One axial slice (99 of 126, counting up from the lowest) of a chest CT acquired at 135 kVp with the FC01 kernel; the image is 381 mm wide and the slice is 3.00 mm thick.
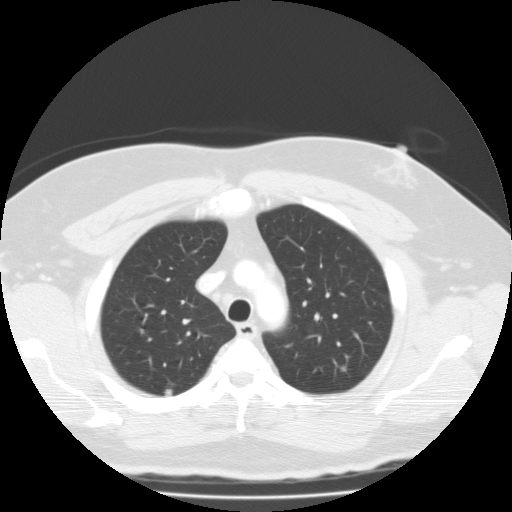
Three pulmonary nodules are outlined on this slice; from the image's left to its right: (1) Pulmonary nodule, outlined by one of the four readers. Box on this slice left=139, top=329, right=143, bottom=334, that reader's outline on this slice; longest diameter on this slice 4.8 mm. That reader's ratings, for the whole nodule: texture 5/5 (solid); margin 5/5 (circumscribed); sphericity 4/5; calcification central calcification; internal structure soft tissue; subtlety 5/5; malignancy likelihood 1/5. (2) Pulmonary nodule at left=165, top=389, right=172, bottom=396 (box = the union of the readers' outlines on this slice), outlined by two of the four readers; longest diameter on this slice 6.4 mm on average over the two outlines (5.4–7.4 mm). Ratings, by the readers' most common answer with dissent counted, for the whole nodule: texture split among the readers: 1/5 (non-solid) (one), 5/5 (solid) (one); margin split among the readers: 2/5 (one), 4/5 (one); sphericity 4/5 from both readers; calcification absent, both readers agreeing; internal structure soft tissue, both readers agreeing; subtlety split among the readers: 1/5 (one), 3/5 (one); malignancy likelihood split among the readers: 1/5 (one), 3/5 (one). (3) Pulmonary nodule at left=339, top=364, right=348, bottom=373 (box = the union of the readers' outlines on this slice), outlined by three of the four readers; longest diameter on this slice 6.5 mm on average over the three outlines (5.7–6.9 mm). Ratings, by the readers' most common answer with dissent counted, for the whole nodule: texture 4/5 by two of three readers; the rest gave 5/5 (solid) (one); margin 3/5 by two of three readers; the rest gave 5/5 (circumscribed) (one); sphericity 5/5 (round) by two of three readers; the rest gave 4/5 (one); calcification absent by two of three readers, solid calcification (one); internal structure soft tissue from all three readers; subtlety 2/5 by two of three readers; the rest gave 3/5 (one); most readers (two of three) put malignancy likelihood at 3/5, others 1/5 (one). Scale key (1–5): texture non-solid→solid, margin indistinct→circumscribed, sphericity linear→round, subtlety extremely subtle→obvious, malignancy likelihood highly unlikely→highly suspicious of cancer. Box edges are in pixels from the top-left corner of the image.